One axial slice (222 of 274, counting up from the lowest) of a chest CT acquired at 140 kVp with the BONE kernel; the image is 315 mm wide and the slice is 1.25 mm thick.
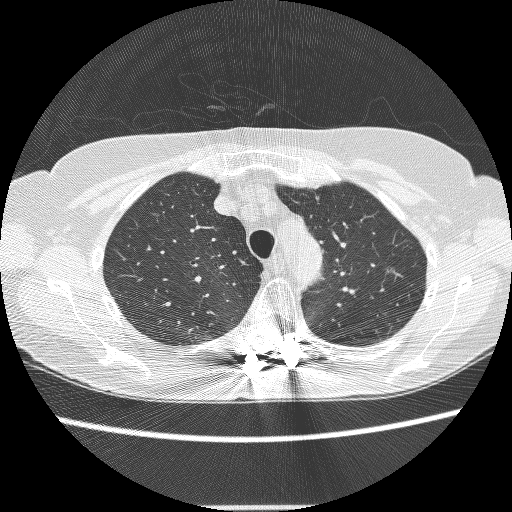
Pulmonary nodule, outlined by three of the four readers, two of them on this slice. Box on this slice left=386, top=267, right=394, bottom=273, the union of the readers' outlines on this slice; longest diameter on this slice 4.4 mm across the two outlines. The readers' ratings, as ranges where they differ, for the whole nodule: texture from 1/5 (non-solid) to 5/5 (solid) across the three readers; margin from 1/5 (indistinct) to 5/5 (circumscribed) across the three readers; sphericity 4/5, all three readers agreeing; calcification absent from all three readers; internal structure soft tissue, all three readers agreeing; subtlety 1–5/5 (the readers disagree); malignancy likelihood from 2/5 to 4/5 across the three readers. Scale key (1–5): texture non-solid→solid, margin indistinct→circumscribed, sphericity linear→round, subtlety extremely subtle→obvious, malignancy likelihood highly unlikely→highly suspicious of cancer. Box edges are in pixels from the top-left corner of the image.